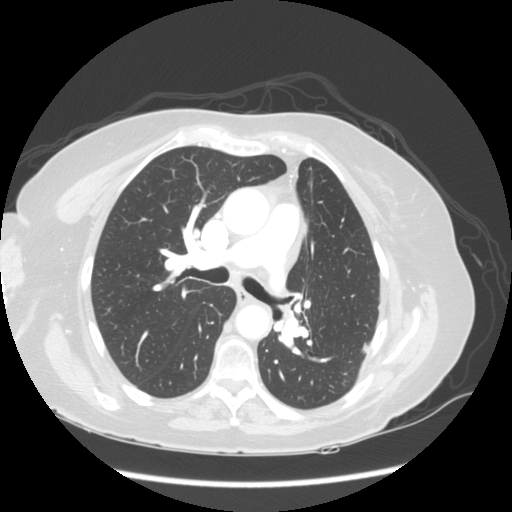
Axial chest CT slice 98 of 141 (counted from the lowest slice); tube voltage 120 kVp, convolution kernel STANDARD; slices 2.50 mm thick, image width 360 mm.
Pulmonary nodule at left=361, top=341, right=370, bottom=355 (box = the union of the readers' outlines on this slice), outlined by all four readers; the four outlines give a longest diameter on this slice between 7.9 and 10.2 mm. Ratings across the readers, for the whole nodule: texture 5/5 (solid), all four readers agreeing; margin from 3/5 to 4/5 across the four readers; sphericity from 2/5 to 4/5 across the four readers; calcification absent, all four readers agreeing; internal structure soft tissue, all four readers agreeing; subtlety from 4/5 to 5/5 across the four readers; malignancy likelihood 3–5/5 (the readers disagree). Scale key (1–5): texture non-solid→solid, margin indistinct→circumscribed, sphericity linear→round, subtlety extremely subtle→obvious, malignancy likelihood highly unlikely→highly suspicious of cancer. Box edges are in pixels from the top-left corner of the image.